One axial slice (125 of 241, counting up from the lowest) of a chest CT acquired at 120 kVp with the BONE kernel; the image is 302 mm wide and the slice is 1.25 mm thick.
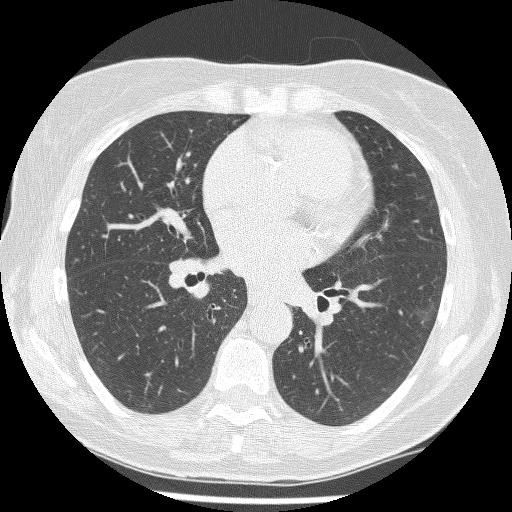
Pulmonary nodule, outlined by three of the four readers. Box on this slice left=413, top=301, right=435, bottom=325, the union of the readers' outlines on this slice; median longest diameter on this slice 15.1 mm (readers' outlines 14.6–15.9 mm). Ratings, median across the readers with their spread, for the whole nodule: median texture 1/5 (non-solid) (readers ranged 1/5 (non-solid) to 2/5); median margin 2/5 (readers ranged 1/5 (indistinct) to 3/5); median sphericity 3/5 (ovoid) (readers ranged 3/5 (ovoid) to 4/5); calcification absent from all three readers; internal structure soft tissue, all three readers agreeing; median subtlety 3/5 (readers ranged 2–4); malignancy likelihood 3/5 at the median of three readers, spread 3–4. Scale key (1–5): texture non-solid→solid, margin indistinct→circumscribed, sphericity linear→round, subtlety extremely subtle→obvious, malignancy likelihood highly unlikely→highly suspicious of cancer. Box edges are in pixels from the top-left corner of the image.